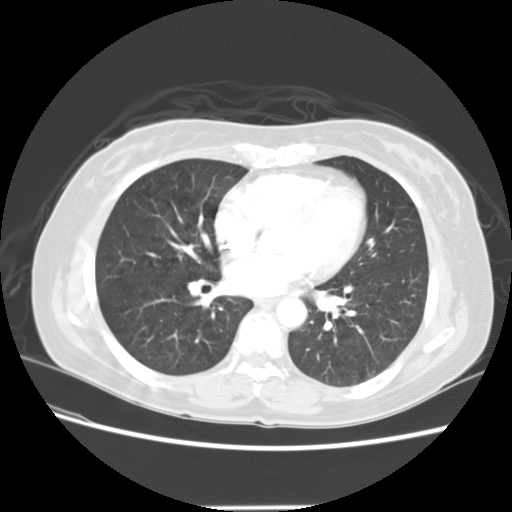
Axial chest CT slice 77 of 133 (counted from the lowest slice); tube voltage 120 kVp, convolution kernel STANDARD; slices 2.50 mm thick, image width 360 mm.
No nodule 3 mm or larger was outlined here by any reader.